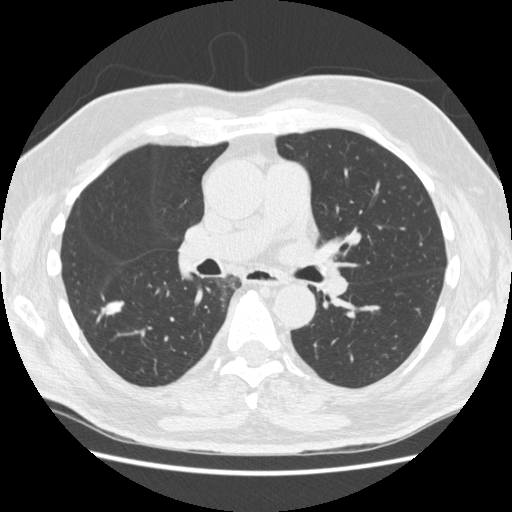
Chest CT, axial plane, 120 kVp, kernel STANDARD. Slice 289/557 from the bottom of the scan; thickness 1.25 mm; image width 360 mm.
Pulmonary nodule at left=96, top=300, right=125, bottom=323 (box = the union of the readers' outlines on this slice), outlined by all four readers; median longest diameter on this slice 19.1 mm (readers' outlines 14.8–24.8 mm). Ratings, median across the readers with their spread, for the whole nodule: median texture 5/5 (solid) (readers ranged 4/5 to 5/5 (solid)); margin 3.5/5 at the median of four readers, spread 3/5 to 5/5 (circumscribed); sphericity 3/5 (ovoid) at the median of four readers, spread 2/5 to 3/5 (ovoid); calcification absent from all four readers; internal structure soft tissue from all four readers; median subtlety 5/5 (readers ranged 4–5); malignancy likelihood 4/5 at the median of four readers, spread 2–5. Scale key (1–5): texture non-solid→solid, margin indistinct→circumscribed, sphericity linear→round, subtlety extremely subtle→obvious, malignancy likelihood highly unlikely→highly suspicious of cancer. Box edges are in pixels from the top-left corner of the image.